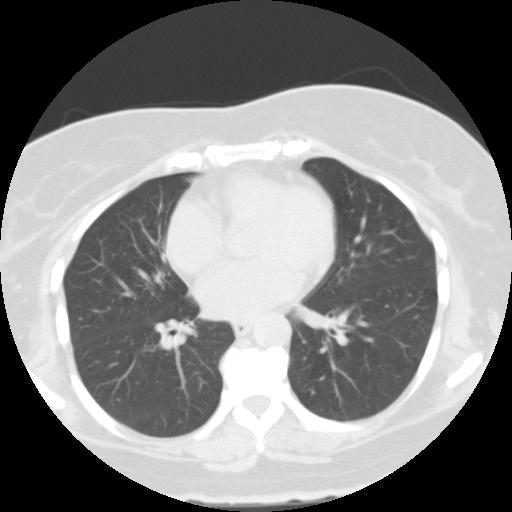
Axial slice 51 of 105 of a chest CT (slice 1 is the lowest), reconstructed with the FC01 kernel at 135 kVp; 3.00 mm slice thickness and 336 mm image width.
Pulmonary nodule at left=310, top=390, right=315, bottom=395 (box = the union of the readers' outlines on this slice), outlined by all four readers, two of them on this slice; longest diameter on this slice 3.3–3.8 mm across the two outlines. Ratings across the readers, for the whole nodule: texture from 2/5 to 5/5 (solid) across the four readers; margin from 2/5 to 5/5 (circumscribed) across the four readers; sphericity from 2/5 to 5/5 (round) across the four readers; calcification absent, all four readers agreeing; internal structure soft tissue, all four readers agreeing; subtlety from 2/5 to 5/5 across the four readers; malignancy likelihood 1–3/5 (the readers disagree). Scale key (1–5): texture non-solid→solid, margin indistinct→circumscribed, sphericity linear→round, subtlety extremely subtle→obvious, malignancy likelihood highly unlikely→highly suspicious of cancer. Box edges are in pixels from the top-left corner of the image.